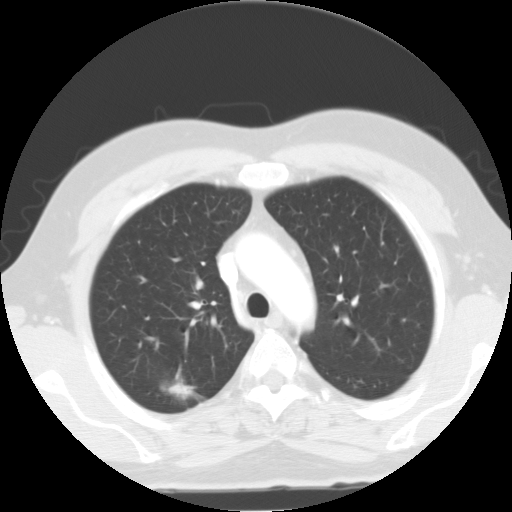
Axial chest CT slice 82 of 116 (counted from the lowest slice); tube voltage 135 kVp, convolution kernel FC01; slices 3.00 mm thick, image width 354 mm.
Pulmonary nodule at left=160, top=365, right=205, bottom=405 (box = the union of the readers' outlines on this slice), outlined by all four readers; longest diameter on this slice 27.9 mm on average over the four outlines (22.7–32.4 mm). Ratings, by the readers' most common answer with dissent counted, for the whole nodule: texture 3/5 (part-solid) by three of four readers; the rest gave 5/5 (solid) (one); most readers (three of four) put margin at 2/5, others 1/5 (indistinct) (one); sphericity 3/5 (ovoid) by three of four readers; the rest gave 2/5 (one); calcification absent from all four readers; internal structure soft tissue, all four readers agreeing; most readers (three of four) put subtlety at 5/5, others 4/5 (one); malignancy likelihood split among the readers: 2/5 (one), 3/5 (one), 4/5 (one), 5/5 (one). Scale key (1–5): texture non-solid→solid, margin indistinct→circumscribed, sphericity linear→round, subtlety extremely subtle→obvious, malignancy likelihood highly unlikely→highly suspicious of cancer. Box edges are in pixels from the top-left corner of the image.